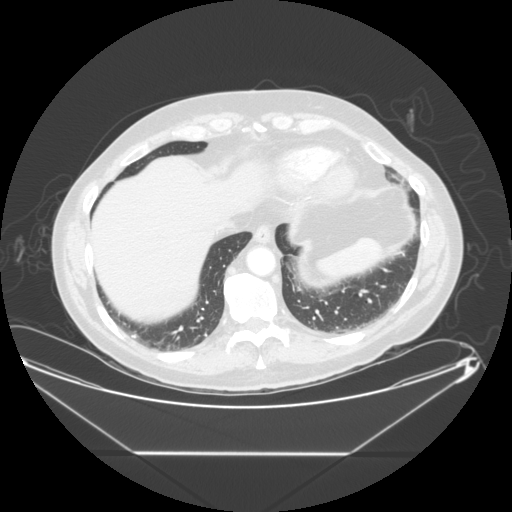
Chest CT, axial plane, 120 kVp, kernel STANDARD. Slice 69/265 from the bottom of the scan; thickness 1.25 mm; image width 452 mm.
Two pulmonary nodules on this slice, listed from the image's left to its right. (1) Pulmonary nodule at left=131, top=334, right=137, bottom=338 (box = the union of the readers' outlines on this slice), outlined by all four readers; median longest diameter on this slice 5.1 mm (readers' outlines 3.9–5.6 mm). Median ratings and the readers' spread, for the whole nodule: texture 5/5 (solid) from all four readers; margin 5/5 (circumscribed) from all four readers; median sphericity 3.5/5 (readers ranged 3/5 (ovoid) to 5/5 (round)); calcification: solid calcification (three), absent (one); internal structure soft tissue, all four readers agreeing; median subtlety 4.5/5 (readers ranged 3–5); malignancy likelihood 1/5 at the median of four readers, spread 1–2. (2) Pulmonary nodule, outlined by two of the four readers. Box on this slice left=204, top=333, right=208, bottom=338, the union of the readers' outlines on this slice; longest diameter on this slice 2.5–4.8 mm across the two outlines. The readers' ratings, as ranges where they differ, for the whole nodule: texture 5/5 (solid), both readers agreeing; margin 5/5 (circumscribed), both readers agreeing; sphericity from 4/5 to 5/5 (round) across the two readers; calcification solid calcification from both readers; internal structure soft tissue, both readers agreeing; subtlety 4–5/5 (the readers disagree); malignancy likelihood 1/5, both readers agreeing. Scale key (1–5): texture non-solid→solid, margin indistinct→circumscribed, sphericity linear→round, subtlety extremely subtle→obvious, malignancy likelihood highly unlikely→highly suspicious of cancer. Box edges are in pixels from the top-left corner of the image.